Chest CT, axial plane, 120 kVp, kernel C. Slice 183/350 from the bottom of the scan; thickness 1.50 mm; image width 371 mm.
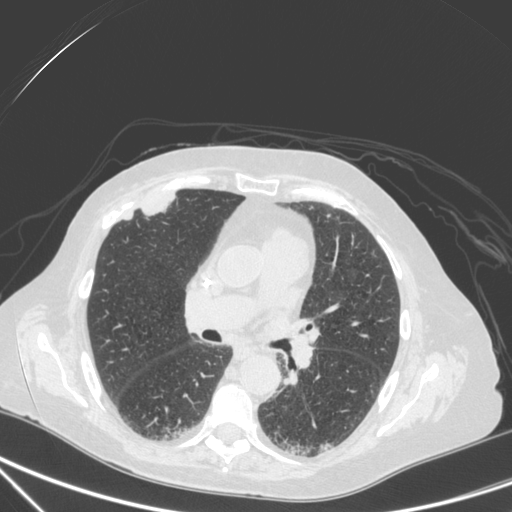
Two pulmonary nodules are outlined on this slice; from the image's left to its right: (1) Pulmonary nodule at left=124, top=213, right=133, bottom=220 (box = that reader's outline on this slice), outlined by one of the four readers; longest diameter on this slice 7.8 mm. Ratings by that reader, for the whole nodule: texture 5/5 (solid); margin 4/5; sphericity 4/5; calcification absent; internal structure soft tissue; subtlety 5/5; malignancy likelihood 4/5. (2) Pulmonary nodule outlined by one of the four readers; box left=143, top=194, right=175, bottom=215 (that reader's outline on this slice); longest diameter on this slice 26.7 mm. That reader's ratings, for the whole nodule: texture 5/5 (solid); margin 4/5; sphericity 2/5; calcification absent; internal structure soft tissue; subtlety 5/5; malignancy likelihood 4/5. Scale key (1–5): texture non-solid→solid, margin indistinct→circumscribed, sphericity linear→round, subtlety extremely subtle→obvious, malignancy likelihood highly unlikely→highly suspicious of cancer. Box edges are in pixels from the top-left corner of the image.